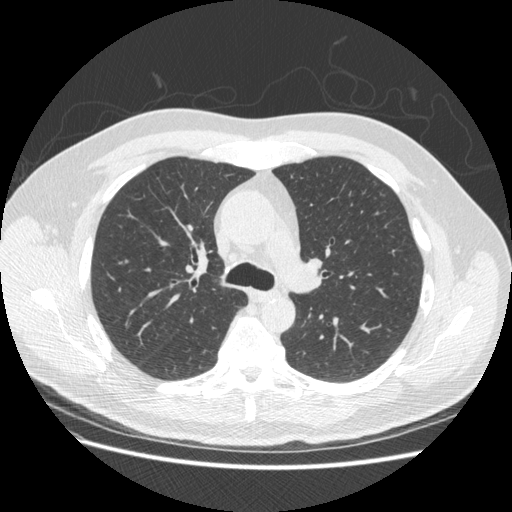
Chest CT, axial plane, 120 kVp, kernel STANDARD. Slice 311/474 from the bottom of the scan; thickness 1.25 mm; image width 370 mm.
The readers outlined no nodule of 3 mm or more on this slice.